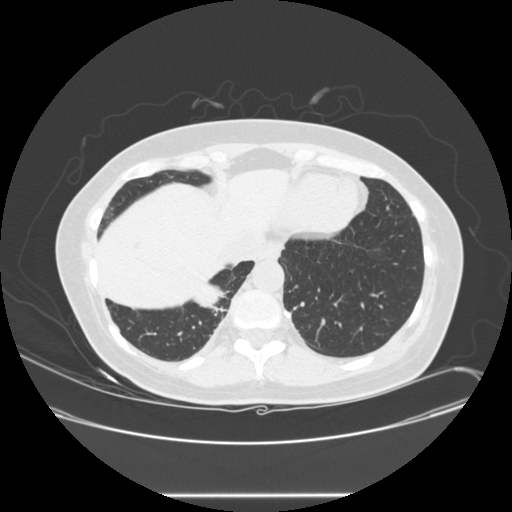
Axial slice 86 of 257 of a chest CT (slice 1 is the lowest), reconstructed with the STANDARD kernel at 120 kVp; 1.25 mm slice thickness and 400 mm image width.
Pulmonary nodule outlined by three of the four readers; box left=192, top=283, right=226, bottom=308 (the union of the readers' outlines on this slice); median longest diameter on this slice 22.8 mm (readers' outlines 21.0–27.3 mm). Median ratings and the readers' spread, for the whole nodule: texture 5/5 (solid), all three readers agreeing; margin 5/5 (circumscribed) from all three readers; sphericity 4/5 from all three readers; calcification absent, all three readers agreeing; internal structure soft tissue, all three readers agreeing; subtlety 5/5, all three readers agreeing; median malignancy likelihood 4/5 (readers ranged 2–5). Scale key (1–5): texture non-solid→solid, margin indistinct→circumscribed, sphericity linear→round, subtlety extremely subtle→obvious, malignancy likelihood highly unlikely→highly suspicious of cancer. Box edges are in pixels from the top-left corner of the image.